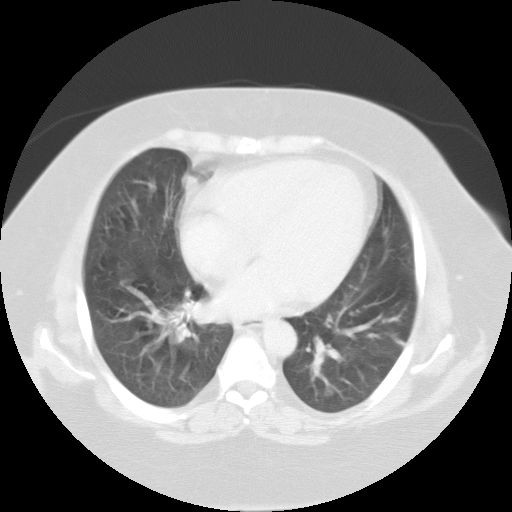
Slice 55/102 of a chest CT, counting up from the lowest; image width 414 mm, slice thickness 3.00 mm. Pulmonary nodule at left=327, top=389, right=331, bottom=395 (box = the one reader's outline on this slice), outlined by all four readers, one of them on this slice; longest diameter on this slice 5.4 mm. The readers' prevailing ratings and who disagreed, for the whole nodule: texture 5/5 (solid), all four readers agreeing; margin 5/5 (circumscribed) from all four readers; sphericity 5/5 (round), all four readers agreeing; calcification absent, all four readers agreeing; internal structure soft tissue, all four readers agreeing; subtlety 5/5 by three of four readers; the rest gave 3/5 (one); most readers (three of four) put malignancy likelihood at 5/5, others 2/5 (one). Scale key (1–5): texture non-solid→solid, margin indistinct→circumscribed, sphericity linear→round, subtlety extremely subtle→obvious, malignancy likelihood highly unlikely→highly suspicious of cancer. Box edges are in pixels from the top-left corner of the image.
Acquired at 135 kVp and reconstructed with the FC01 kernel.